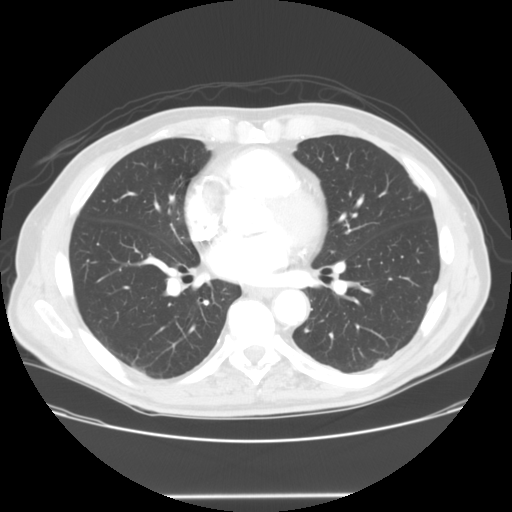
Chest CT, axial plane, 120 kVp, kernel STANDARD. Slice 63/128 from the bottom of the scan; thickness 2.50 mm; image width 380 mm.
Pulmonary nodule at left=304, top=328, right=308, bottom=333 (box = the union of the readers' outlines on this slice), outlined by two of the four readers; median longest diameter on this slice 3.7 mm (readers' outlines 2.7–4.8 mm). Ratings, median across the readers with their spread, for the whole nodule: texture 5/5 (solid), both readers agreeing; margin 5/5 (circumscribed), both readers agreeing; sphericity 4.5/5 at the median of two readers, spread 4/5 to 5/5 (round); calcification solid calcification, both readers agreeing; internal structure soft tissue from both readers; subtlety 5/5, both readers agreeing; malignancy likelihood 1/5, both readers agreeing. Scale key (1–5): texture non-solid→solid, margin indistinct→circumscribed, sphericity linear→round, subtlety extremely subtle→obvious, malignancy likelihood highly unlikely→highly suspicious of cancer. Box edges are in pixels from the top-left corner of the image.